One axial slice (133 of 199, counting up from the lowest) of a chest CT acquired at 120 kVp with the B30f kernel; the image is 390 mm wide and the slice is 2.00 mm thick.
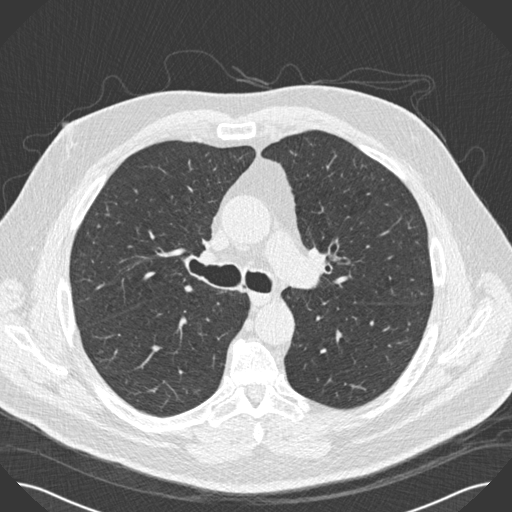
The readers outlined no nodule of 3 mm or more on this slice.